Chest CT, axial plane, 120 kVp, kernel STANDARD. Slice 113/152 from the bottom of the scan; thickness 2.50 mm; image width 400 mm.
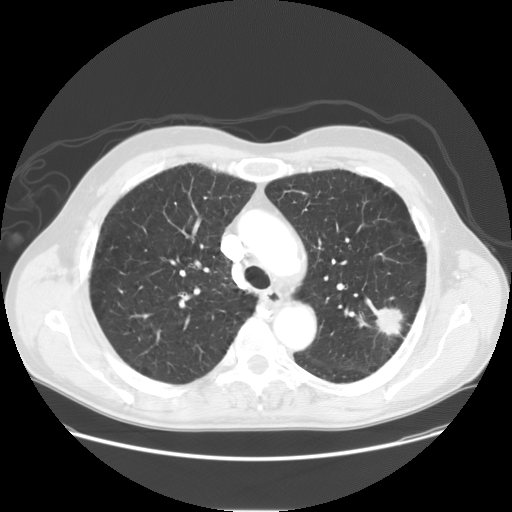
Pulmonary nodule at left=373, top=305, right=404, bottom=338 (box = the union of the readers' outlines on this slice), outlined by all four readers; longest diameter on this slice 25.8 mm on average over the four outlines (22.7–28.7 mm). The readers' prevailing ratings and who disagreed, for the whole nodule: texture 5/5 (solid) by three of four readers; the rest gave 4/5 (one); margin split among the readers: 3/5 (two), 4/5 (two); sphericity 5/5 (round) by two of four readers; the rest gave 3/5 (ovoid) (one), 4/5 (one); calcification absent, all four readers agreeing; internal structure soft tissue, all four readers agreeing; subtlety 5/5 from all four readers; malignancy likelihood 5/5 by three of four readers; the rest gave 4/5 (one). Scale key (1–5): texture non-solid→solid, margin indistinct→circumscribed, sphericity linear→round, subtlety extremely subtle→obvious, malignancy likelihood highly unlikely→highly suspicious of cancer. Box edges are in pixels from the top-left corner of the image.